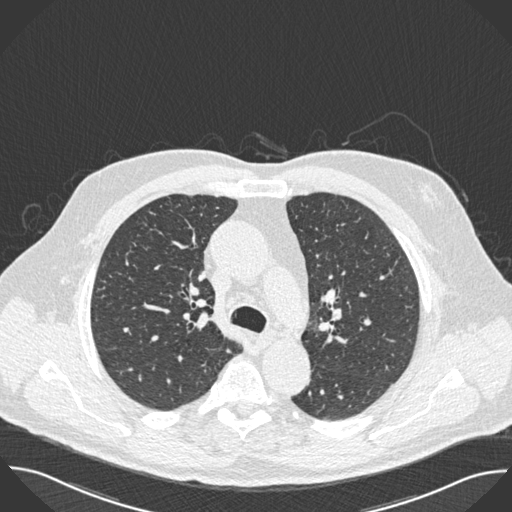
Slice 358/493 of a chest CT, counting up from the lowest; image width 390 mm, slice thickness 0.75 mm. Pulmonary nodule, outlined by two of the four readers. Box on this slice left=226, top=348, right=231, bottom=353, the union of the readers' outlines on this slice; median longest diameter on this slice 4.1 mm (readers' outlines 3.2–4.9 mm). Ratings, median across the readers with their spread, for the whole nodule: texture 5/5 (solid) from both readers; margin 4/5, both readers agreeing; sphericity 3/5 (ovoid) from both readers; calcification absent, both readers agreeing; internal structure soft tissue, both readers agreeing; subtlety 4/5, both readers agreeing; median malignancy likelihood 2.5/5 (readers ranged 2–3). Scale key (1–5): texture non-solid→solid, margin indistinct→circumscribed, sphericity linear→round, subtlety extremely subtle→obvious, malignancy likelihood highly unlikely→highly suspicious of cancer. Box edges are in pixels from the top-left corner of the image.
Scan settings: 120 kVp, B30f reconstruction kernel.